Chest CT, axial plane, 135 kVp, kernel FC01. Slice 50/119 from the bottom of the scan; thickness 3.00 mm; image width 328 mm.
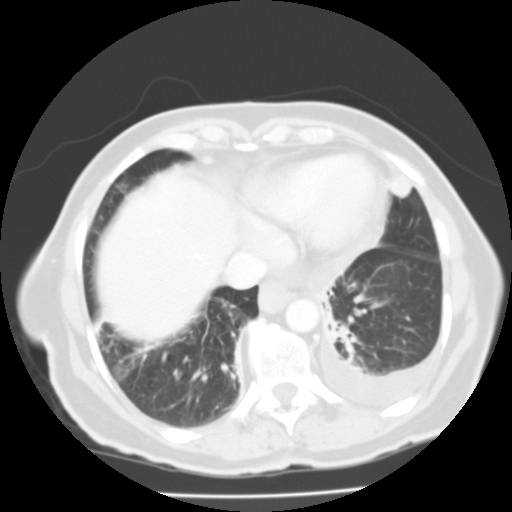
Pulmonary nodule at left=390, top=176, right=412, bottom=199 (box = that reader's outline on this slice), outlined by one of the four readers; longest diameter on this slice 15.8 mm. Ratings by that reader, for the whole nodule: texture 5/5 (solid); margin 4/5; sphericity 4/5; calcification absent; internal structure soft tissue; subtlety 4/5; malignancy likelihood 4/5. Scale key (1–5): texture non-solid→solid, margin indistinct→circumscribed, sphericity linear→round, subtlety extremely subtle→obvious, malignancy likelihood highly unlikely→highly suspicious of cancer. Box edges are in pixels from the top-left corner of the image.